One axial slice (78 of 124, counting up from the lowest) of a chest CT acquired at 130 kVp with the B31s kernel; the image is 336 mm wide and the slice is 3.00 mm thick.
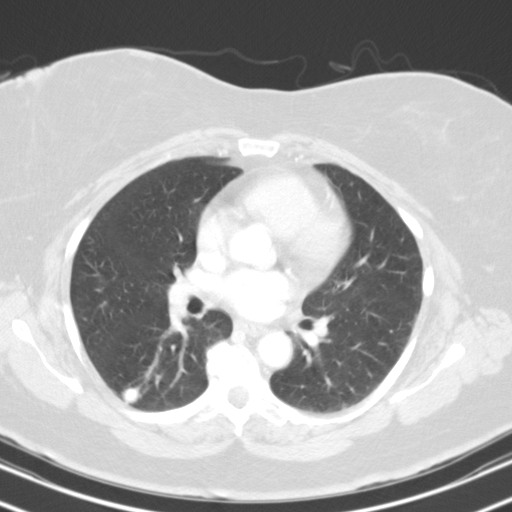
Pulmonary nodule at left=122, top=386, right=142, bottom=405 (box = the union of the readers' outlines on this slice), outlined by all four readers; longest diameter on this slice 12.0 mm on average over the four outlines (10.9–14.6 mm). The readers' prevailing ratings and who disagreed, for the whole nodule: texture 5/5 (solid) by three of four readers; the rest gave 4/5 (one); margin split among the readers: 3/5 (two), 5/5 (circumscribed) (two); most readers (three of four) put sphericity at 5/5 (round), others 4/5 (one); calcification split among the readers: solid calcification (two), absent (two); internal structure soft tissue from all four readers; most readers (three of four) put subtlety at 5/5, others 4/5 (one); malignancy likelihood split among the readers: 1/5 (two), 3/5 (two). Scale key (1–5): texture non-solid→solid, margin indistinct→circumscribed, sphericity linear→round, subtlety extremely subtle→obvious, malignancy likelihood highly unlikely→highly suspicious of cancer. Box edges are in pixels from the top-left corner of the image.